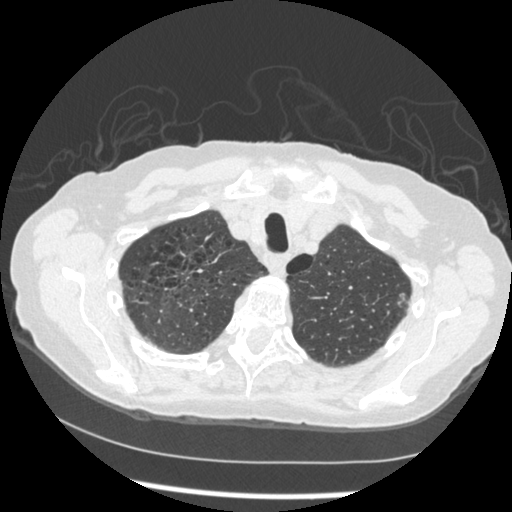
One axial slice (391 of 461, counting up from the lowest) of a chest CT acquired at 120 kVp with the STANDARD kernel; the image is 330 mm wide and the slice is 1.25 mm thick.
Pulmonary nodule at left=400, top=293, right=406, bottom=302 (box = the union of the readers' outlines on this slice), outlined by all four readers, two of them on this slice; longest diameter on this slice 5.4 mm on average over the two outlines (4.9–5.9 mm). The readers' prevailing ratings and who disagreed, for the whole nodule: texture 5/5 (solid) by three of four readers; the rest gave 3/5 (part-solid) (one); margin 4/5 by two of four readers; the rest gave 2/5 (one), 5/5 (circumscribed) (one); sphericity 4/5 by two of four readers; the rest gave 2/5 (one), 5/5 (round) (one); calcification absent from all four readers; internal structure soft tissue, all four readers agreeing; subtlety 5/5 by two of four readers; the rest gave 3/5 (one), 4/5 (one); malignancy likelihood 3/5 by two of four readers; the rest gave 2/5 (one), 4/5 (one). Scale key (1–5): texture non-solid→solid, margin indistinct→circumscribed, sphericity linear→round, subtlety extremely subtle→obvious, malignancy likelihood highly unlikely→highly suspicious of cancer. Box edges are in pixels from the top-left corner of the image.